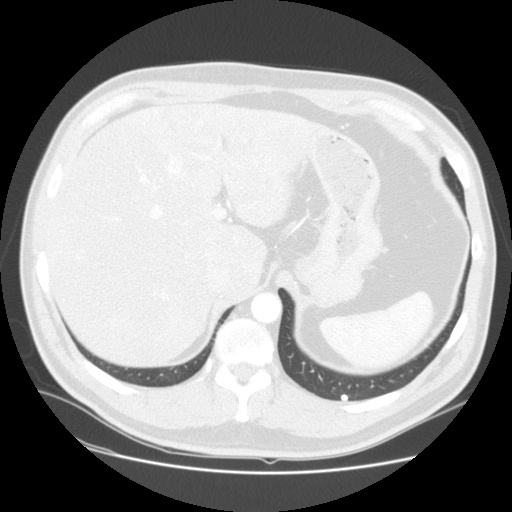
Axial chest CT slice 42 of 139 (counted from the lowest slice); 2.50 mm thick, image width 380 mm. Pulmonary nodule at left=340, top=394, right=348, bottom=401 (box = the union of the readers' outlines on this slice), outlined by all four readers; longest diameter on this slice 5.0–6.0 mm across the four outlines. The readers' ratings, as ranges where they differ, for the whole nodule: texture 5/5 (solid), all four readers agreeing; margin 5/5 (circumscribed), all four readers agreeing; sphericity from 3/5 (ovoid) to 5/5 (round) across the four readers; calcification solid calcification from all four readers; internal structure soft tissue, all four readers agreeing; subtlety rated between 4 and 5 out of 5 by the four readers; malignancy likelihood 1/5 from all four readers. Scale key (1–5): texture non-solid→solid, margin indistinct→circumscribed, sphericity linear→round, subtlety extremely subtle→obvious, malignancy likelihood highly unlikely→highly suspicious of cancer. Box edges are in pixels from the top-left corner of the image.
Acquired at 120 kVp and reconstructed with the STANDARD kernel.